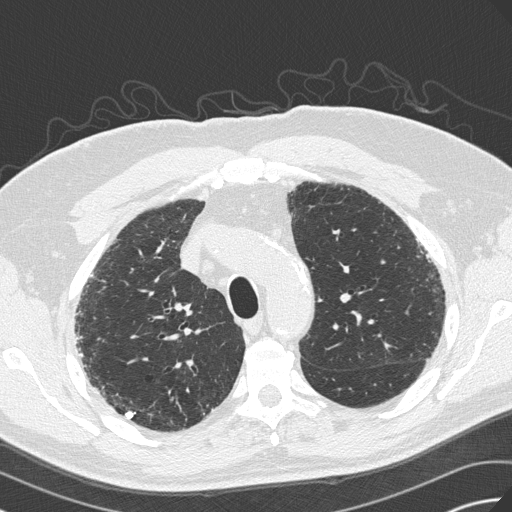
This is axial slice 241 of 330 (slice 1 is the lowest) of a chest CT; the image is 350 mm wide and the slice is 1.00 mm thick. Pulmonary nodule outlined by two of the four readers; box left=125, top=411, right=134, bottom=420 (the union of the readers' outlines on this slice); the two outlines give a longest diameter on this slice of 6.7 mm. Ratings across the readers, for the whole nodule: texture 5/5 (solid) from both readers; margin 5/5 (circumscribed), both readers agreeing; sphericity 5/5 (round), both readers agreeing; calcification solid calcification from both readers; internal structure soft tissue from both readers; subtlety from 4/5 to 5/5 across the two readers; malignancy likelihood 1/5 from both readers. Scale key (1–5): texture non-solid→solid, margin indistinct→circumscribed, sphericity linear→round, subtlety extremely subtle→obvious, malignancy likelihood highly unlikely→highly suspicious of cancer. Box edges are in pixels from the top-left corner of the image.
Tube voltage 120 kVp; convolution kernel B45f.